One axial slice (291 of 425, counting up from the lowest) of a chest CT acquired at 120 kVp with the B30f kernel; the image is 276 mm wide and the slice is 0.75 mm thick.
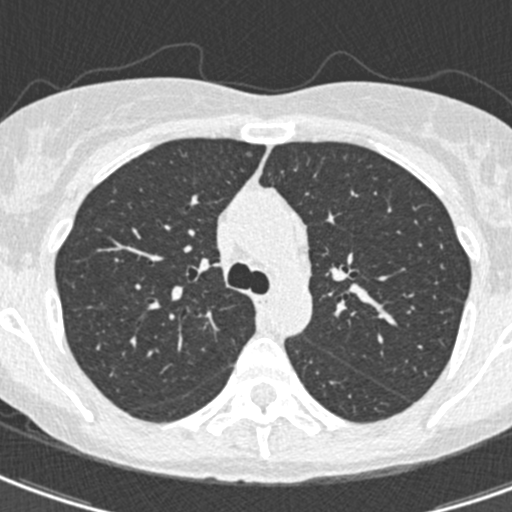
Pulmonary nodule at left=246, top=152, right=252, bottom=156 (box = that reader's outline on this slice), outlined by one of the four readers; longest diameter on this slice 3.6 mm. That reader's ratings, for the whole nodule: texture 2/5; margin 3/5; sphericity 4/5; calcification absent; internal structure soft tissue; subtlety 2/5; malignancy likelihood 3/5. Scale key (1–5): texture non-solid→solid, margin indistinct→circumscribed, sphericity linear→round, subtlety extremely subtle→obvious, malignancy likelihood highly unlikely→highly suspicious of cancer. Box edges are in pixels from the top-left corner of the image.